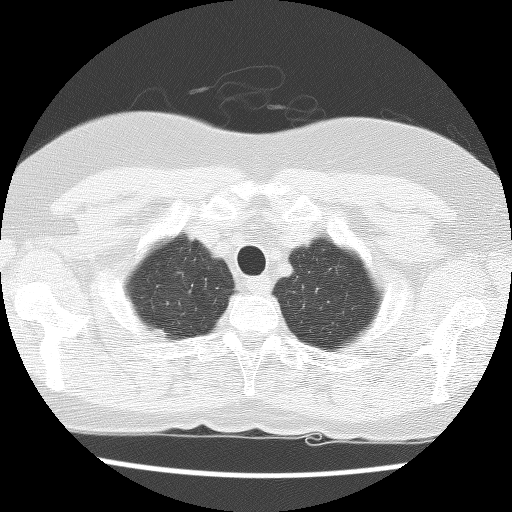
Axial chest CT slice 111 of 123 (counted from the lowest slice); tube voltage 140 kVp, convolution kernel BONE; slices 2.50 mm thick, image width 291 mm.
Pulmonary nodule outlined by one of the four readers; box left=153, top=329, right=164, bottom=336 (that reader's outline on this slice); longest diameter on this slice 7.4 mm. Ratings by that reader, for the whole nodule: texture 4/5; margin 3/5; sphericity 3/5 (ovoid); calcification absent; internal structure soft tissue; subtlety 4/5; malignancy likelihood 3/5. Scale key (1–5): texture non-solid→solid, margin indistinct→circumscribed, sphericity linear→round, subtlety extremely subtle→obvious, malignancy likelihood highly unlikely→highly suspicious of cancer. Box edges are in pixels from the top-left corner of the image.